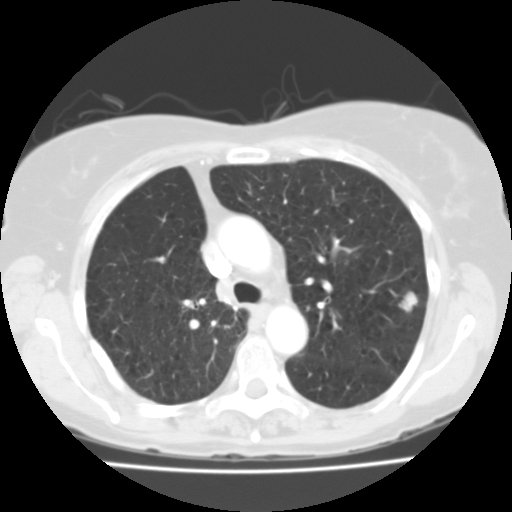
This is axial slice 73 of 112 (slice 1 is the lowest) of a chest CT; the image is 314 mm wide and the slice is 3.00 mm thick. Pulmonary nodule, outlined by all four readers. Box on this slice left=398, top=291, right=419, bottom=313, the union of the readers' outlines on this slice; longest diameter on this slice 12.6–14.2 mm across the four outlines. Ratings across the readers, for the whole nodule: texture from 4/5 to 5/5 (solid) across the four readers; margin from 2/5 to 3/5 across the four readers; sphericity from 3/5 (ovoid) to 4/5 across the four readers; calcification absent, all four readers agreeing; internal structure soft tissue from all four readers; subtlety 4–5/5 (the readers disagree); malignancy likelihood 3–5/5 (the readers disagree). Scale key (1–5): texture non-solid→solid, margin indistinct→circumscribed, sphericity linear→round, subtlety extremely subtle→obvious, malignancy likelihood highly unlikely→highly suspicious of cancer. Box edges are in pixels from the top-left corner of the image.
Scan settings: 135 kVp, FC01 reconstruction kernel.